Chest CT, axial plane, 120 kVp, kernel STANDARD. Slice 73/297 from the bottom of the scan; thickness 1.25 mm; image width 403 mm.
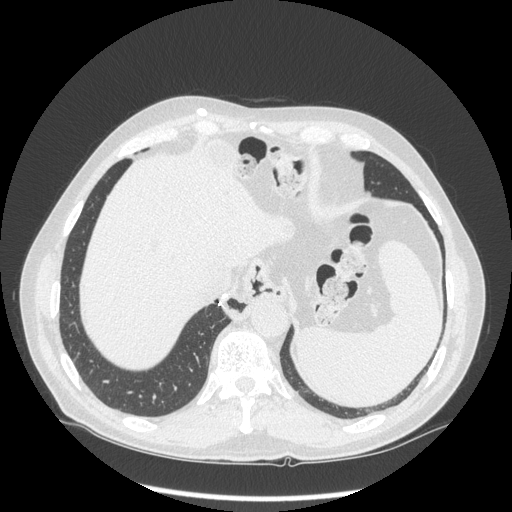
Pulmonary nodule outlined by all four readers, two of them on this slice; box left=72, top=284, right=75, bottom=288 (the union of the readers' outlines on this slice); longest diameter on this slice 3.2 mm on average over the two outlines (2.5–3.9 mm). Ratings, by the readers' most common answer with dissent counted, for the whole nodule: most readers (three of four) put texture at 5/5 (solid), others 4/5 (one); margin 5/5 (circumscribed) by two of four readers; the rest gave 3/5 (one), 4/5 (one); most readers (three of four) put sphericity at 4/5, others 3/5 (ovoid) (one); calcification absent from all four readers; internal structure soft tissue, all four readers agreeing; subtlety 5/5 by two of four readers; the rest gave 3/5 (one), 4/5 (one); malignancy likelihood 3/5 by two of four readers; the rest gave 1/5 (one), 4/5 (one). Scale key (1–5): texture non-solid→solid, margin indistinct→circumscribed, sphericity linear→round, subtlety extremely subtle→obvious, malignancy likelihood highly unlikely→highly suspicious of cancer. Box edges are in pixels from the top-left corner of the image.